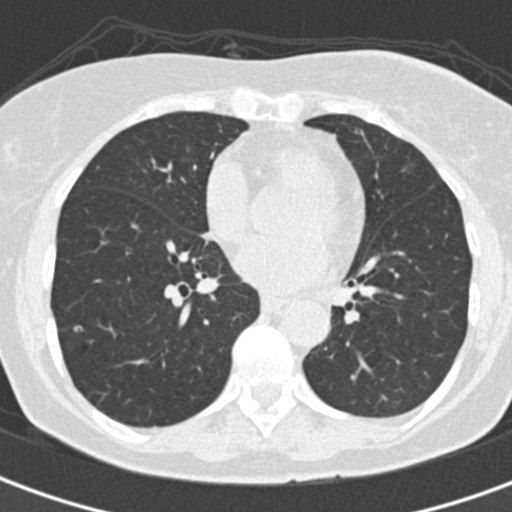
Chest CT, axial plane, 120 kVp, kernel B30f. Slice 93/193 from the bottom of the scan; thickness 2.00 mm; image width 280 mm.
Pulmonary nodule outlined by one of the four readers; box left=72, top=325, right=82, bottom=332 (that reader's outline on this slice); longest diameter on this slice 6.1 mm. Ratings by that reader, for the whole nodule: texture 5/5 (solid); margin 5/5 (circumscribed); sphericity 2/5; calcification absent; internal structure soft tissue; subtlety 4/5; malignancy likelihood 3/5. Scale key (1–5): texture non-solid→solid, margin indistinct→circumscribed, sphericity linear→round, subtlety extremely subtle→obvious, malignancy likelihood highly unlikely→highly suspicious of cancer. Box edges are in pixels from the top-left corner of the image.